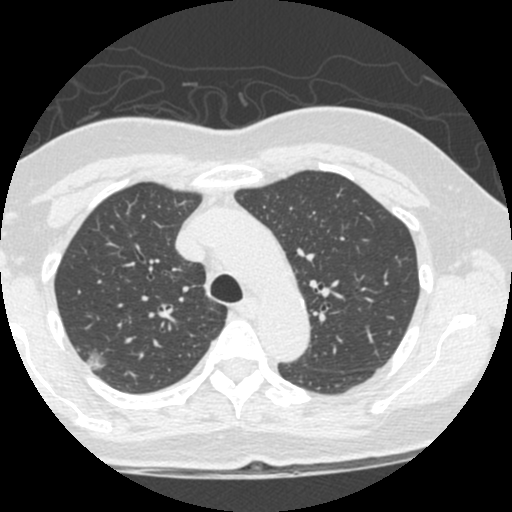
Axial chest CT slice 378 of 490 (counted from the lowest slice); tube voltage 120 kVp, convolution kernel STANDARD; slices 1.25 mm thick, image width 280 mm.
Pulmonary nodule outlined by three of the four readers; box left=84, top=349, right=109, bottom=372 (the union of the readers' outlines on this slice); the three outlines give a longest diameter on this slice between 11.8 and 15.4 mm. Ratings across the readers, for the whole nodule: texture from 1/5 (non-solid) to 5/5 (solid) across the three readers; margin from 2/5 to 4/5 across the three readers; sphericity from 3/5 (ovoid) to 5/5 (round) across the three readers; calcification absent from all three readers; internal structure soft tissue from all three readers; subtlety from 1/5 to 5/5 across the three readers; malignancy likelihood 2–5/5 (the readers disagree). Scale key (1–5): texture non-solid→solid, margin indistinct→circumscribed, sphericity linear→round, subtlety extremely subtle→obvious, malignancy likelihood highly unlikely→highly suspicious of cancer. Box edges are in pixels from the top-left corner of the image.